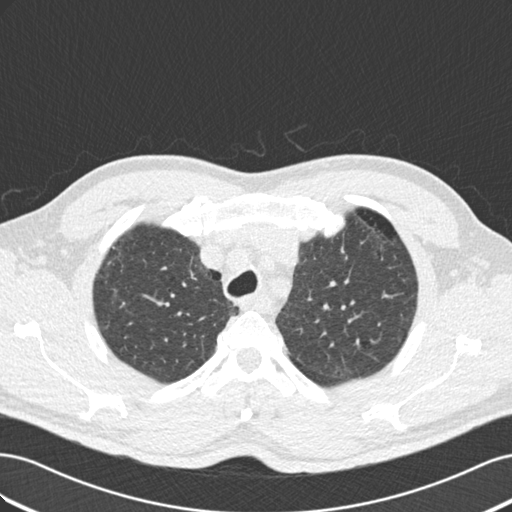
Chest CT, axial plane, 120 kVp, kernel B30f. Slice 146/187 from the bottom of the scan; thickness 2.00 mm; image width 360 mm.
Pulmonary nodule, outlined by all four readers, one of them on this slice. Box on this slice left=108, top=288, right=116, bottom=303, the one reader's outline on this slice; longest diameter on this slice 11.4 mm. Median ratings and the readers' spread, for the whole nodule: texture 4.5/5 at the median of four readers, spread 4/5 to 5/5 (solid); margin 3.5/5 at the median of four readers, spread 2/5 to 5/5 (circumscribed); median sphericity 4/5 (readers ranged 2/5 to 5/5 (round)); calcification absent, all four readers agreeing; internal structure soft tissue, all four readers agreeing; subtlety 5/5, all four readers agreeing; median malignancy likelihood 5/5 (readers ranged 3–5). Scale key (1–5): texture non-solid→solid, margin indistinct→circumscribed, sphericity linear→round, subtlety extremely subtle→obvious, malignancy likelihood highly unlikely→highly suspicious of cancer. Box edges are in pixels from the top-left corner of the image.